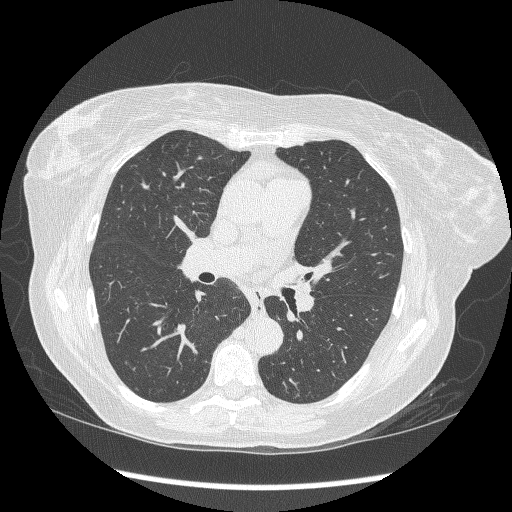
Chest CT, axial plane, 120 kVp, kernel BONE. Slice 168/268 from the bottom of the scan; thickness 1.25 mm; image width 360 mm.
No nodule of 3 mm or larger was outlined by any of the four readers on this slice.